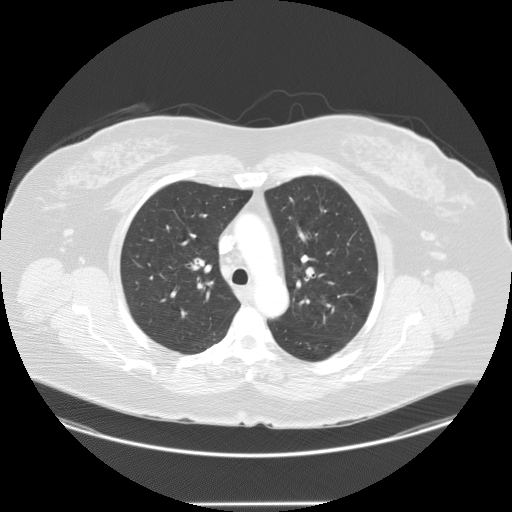
Axial slice 63 of 95 of a chest CT (slice 1 is the lowest), reconstructed with the STANDARD kernel at 120 kVp; 2.50 mm slice thickness and 440 mm image width.
None of the four readers outlined a nodule of 3 mm or more on this slice.